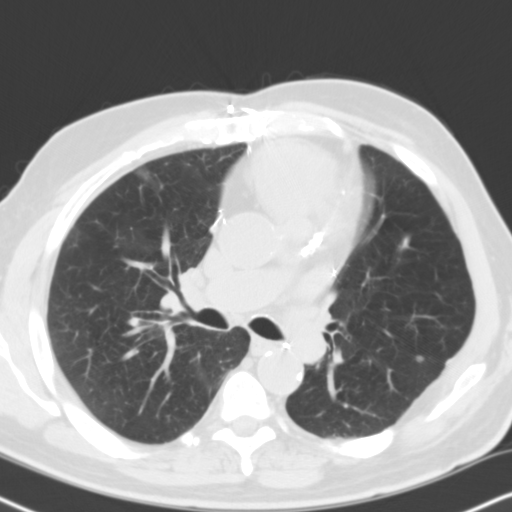
Chest CT, axial plane, 140 kVp, kernel B31f. Slice 71/111 from the bottom of the scan; thickness 3.00 mm; image width 324 mm.
Pulmonary nodule outlined by all four readers; box left=415, top=355, right=424, bottom=363 (the union of the readers' outlines on this slice); longest diameter on this slice 4.9–6.0 mm across the four outlines. Ratings across the readers, for the whole nodule: texture from 2/5 to 5/5 (solid) across the four readers; margin from 3/5 to 5/5 (circumscribed) across the four readers; sphericity from 4/5 to 5/5 (round) across the four readers; calcification absent from all four readers; internal structure soft tissue, all four readers agreeing; subtlety 1–4/5 (the readers disagree); malignancy likelihood from 2/5 to 3/5 across the four readers. Scale key (1–5): texture non-solid→solid, margin indistinct→circumscribed, sphericity linear→round, subtlety extremely subtle→obvious, malignancy likelihood highly unlikely→highly suspicious of cancer. Box edges are in pixels from the top-left corner of the image.